Axial chest CT slice 327 of 583 (counted from the lowest slice); tube voltage 120 kVp, convolution kernel STANDARD; slices 1.25 mm thick, image width 360 mm.
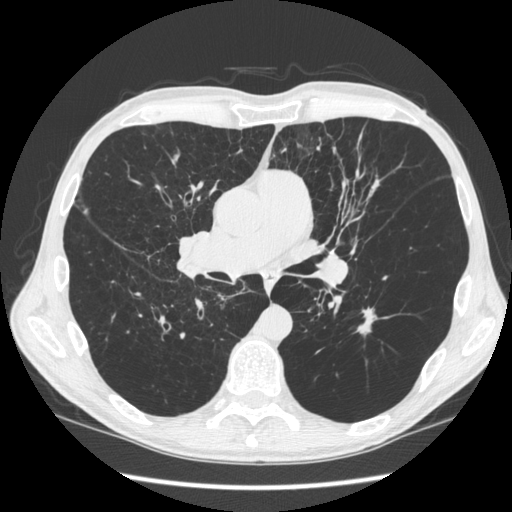
Pulmonary nodule at left=356, top=308, right=378, bottom=337 (box = the union of the readers' outlines on this slice), outlined by two of the four readers; median longest diameter on this slice 20.5 mm (readers' outlines 19.6–21.4 mm). Median ratings and the readers' spread, for the whole nodule: texture 5/5 (solid), both readers agreeing; median margin 2.5/5 (readers ranged 1/5 (indistinct) to 4/5); sphericity 1.5/5 at the median of two readers, spread 1/5 (linear) to 2/5; calcification absent, both readers agreeing; internal structure soft tissue, both readers agreeing; subtlety 5/5, both readers agreeing; malignancy likelihood 2.5/5 at the median of two readers, spread 2–3. Scale key (1–5): texture non-solid→solid, margin indistinct→circumscribed, sphericity linear→round, subtlety extremely subtle→obvious, malignancy likelihood highly unlikely→highly suspicious of cancer. Box edges are in pixels from the top-left corner of the image.